Axial slice 234 of 509 of a chest CT (slice 1 is the lowest), reconstructed with the STANDARD kernel at 120 kVp; 1.25 mm slice thickness and 360 mm image width.
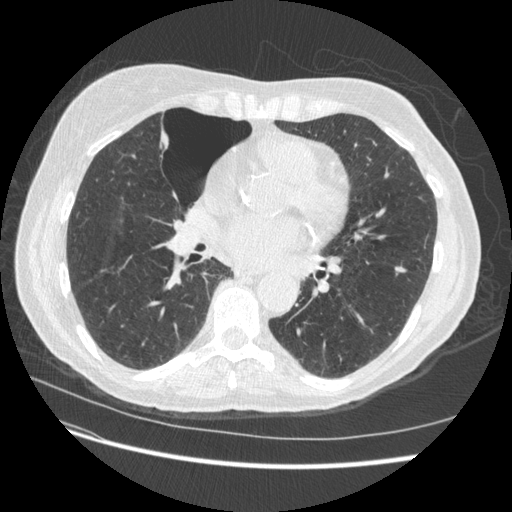
Pulmonary nodule outlined by three of the four readers; box left=394, top=265, right=408, bottom=276 (the union of the readers' outlines on this slice); median longest diameter on this slice 9.6 mm (readers' outlines 7.6–10.5 mm). Median ratings and the readers' spread, for the whole nodule: median texture 5/5 (solid) (readers ranged 4/5 to 5/5 (solid)); margin 4/5 at the median of three readers, spread 3/5 to 5/5 (circumscribed); sphericity 3/5 (ovoid) at the median of three readers, spread 2/5 to 4/5; calcification absent, all three readers agreeing; internal structure soft tissue, all three readers agreeing; subtlety 4/5, all three readers agreeing; median malignancy likelihood 3/5 (readers ranged 2–4). Scale key (1–5): texture non-solid→solid, margin indistinct→circumscribed, sphericity linear→round, subtlety extremely subtle→obvious, malignancy likelihood highly unlikely→highly suspicious of cancer. Box edges are in pixels from the top-left corner of the image.